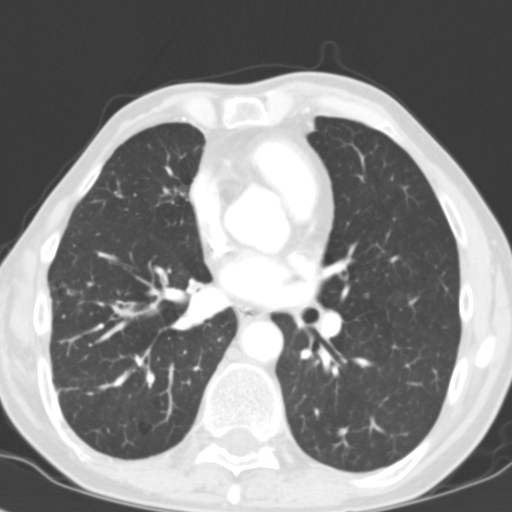
Axial chest CT slice 59 of 116 (counted from the lowest slice); tube voltage 120 kVp, convolution kernel B31f; slices 3.00 mm thick, image width 280 mm.
Pulmonary nodule, outlined by one of the four readers. Box on this slice left=336, top=427, right=347, bottom=436, that reader's outline on this slice; longest diameter on this slice 6.4 mm. Ratings by that reader, for the whole nodule: texture 4/5; margin 4/5; sphericity 4/5; calcification absent; internal structure soft tissue; subtlety 4/5; malignancy likelihood 4/5. Scale key (1–5): texture non-solid→solid, margin indistinct→circumscribed, sphericity linear→round, subtlety extremely subtle→obvious, malignancy likelihood highly unlikely→highly suspicious of cancer. Box edges are in pixels from the top-left corner of the image.